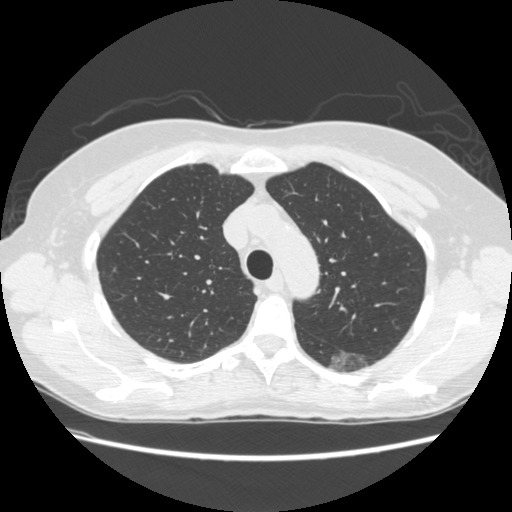
One axial slice (190 of 261, counting up from the lowest) of a chest CT acquired at 120 kVp with the STANDARD kernel; the image is 349 mm wide and the slice is 1.25 mm thick.
Pulmonary nodule outlined by two of the four readers; box left=329, top=348, right=370, bottom=373 (the union of the readers' outlines on this slice); longest diameter on this slice 26.3 mm on average over the two outlines (26.2–26.3 mm). Ratings, by the readers' most common answer with dissent counted, for the whole nodule: texture split among the readers: 1/5 (non-solid) (one), 2/5 (one); margin split among the readers: 1/5 (indistinct) (one), 2/5 (one); sphericity split among the readers: 3/5 (ovoid) (one), 5/5 (round) (one); calcification absent from both readers; internal structure soft tissue from both readers; subtlety split among the readers: 1/5 (one), 2/5 (one); malignancy likelihood split among the readers: 4/5 (one), 5/5 (one). Scale key (1–5): texture non-solid→solid, margin indistinct→circumscribed, sphericity linear→round, subtlety extremely subtle→obvious, malignancy likelihood highly unlikely→highly suspicious of cancer. Box edges are in pixels from the top-left corner of the image.